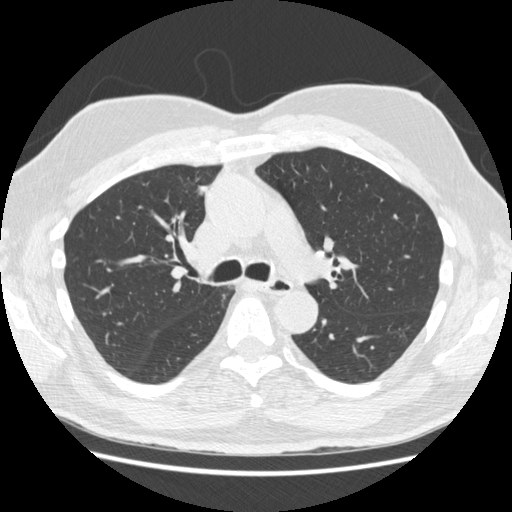
One axial slice (333 of 557, counting up from the lowest) of a chest CT acquired at 120 kVp with the STANDARD kernel; the image is 360 mm wide and the slice is 1.25 mm thick.
Pulmonary nodule at left=198, top=185, right=208, bottom=195 (box = the union of the readers' outlines on this slice), outlined by all four readers; median longest diameter on this slice 8.2 mm (readers' outlines 7.6–9.0 mm). Ratings, median across the readers with their spread, for the whole nodule: texture 5/5 (solid) from all four readers; median margin 4/5 (readers ranged 4/5 to 5/5 (circumscribed)); sphericity 3/5 (ovoid), all four readers agreeing; calcification absent, all four readers agreeing; internal structure soft tissue, all four readers agreeing; subtlety 4.5/5 at the median of four readers, spread 3–5; malignancy likelihood 2.5/5 at the median of four readers, spread 1–4. Scale key (1–5): texture non-solid→solid, margin indistinct→circumscribed, sphericity linear→round, subtlety extremely subtle→obvious, malignancy likelihood highly unlikely→highly suspicious of cancer. Box edges are in pixels from the top-left corner of the image.